One axial slice (134 of 509, counting up from the lowest) of a chest CT acquired at 120 kVp with the STANDARD kernel; the image is 360 mm wide and the slice is 1.25 mm thick.
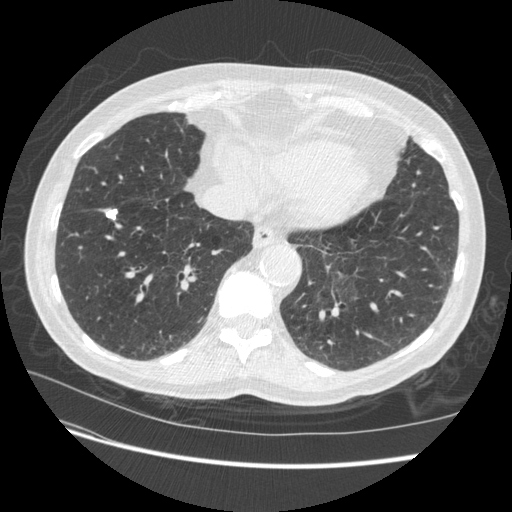
Pulmonary nodule, outlined by three of the four readers. Box on this slice left=104, top=208, right=118, bottom=220, the union of the readers' outlines on this slice; longest diameter on this slice 10.0 mm on average over the three outlines (9.5–10.5 mm). The readers' prevailing ratings and who disagreed, for the whole nodule: texture 5/5 (solid) from all three readers; most readers (two of three) put margin at 5/5 (circumscribed), others 4/5 (one); most readers (two of three) put sphericity at 3/5 (ovoid), others 4/5 (one); calcification solid calcification, all three readers agreeing; internal structure soft tissue, all three readers agreeing; subtlety 5/5 by two of three readers; the rest gave 4/5 (one); malignancy likelihood 1/5, all three readers agreeing. Scale key (1–5): texture non-solid→solid, margin indistinct→circumscribed, sphericity linear→round, subtlety extremely subtle→obvious, malignancy likelihood highly unlikely→highly suspicious of cancer. Box edges are in pixels from the top-left corner of the image.